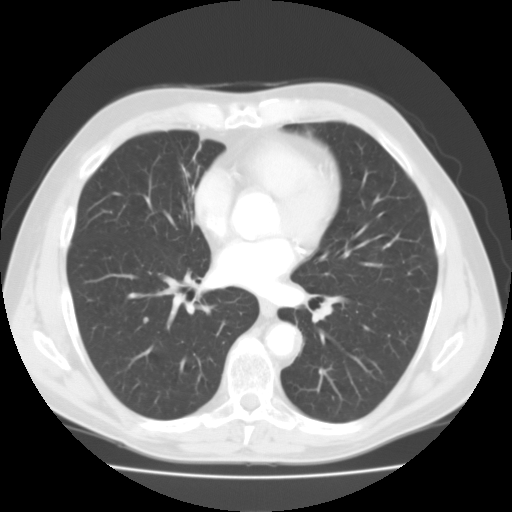
This is axial slice 55 of 109 (slice 1 is the lowest) of a chest CT; the image is 369 mm wide and the slice is 3.00 mm thick. Pulmonary nodule, outlined by one of the four readers. Box on this slice left=143, top=317, right=149, bottom=324, that reader's outline on this slice; longest diameter on this slice 5.8 mm. That reader's ratings, for the whole nodule: texture 5/5 (solid); margin 5/5 (circumscribed); sphericity 4/5; calcification absent; internal structure soft tissue; subtlety 3/5; malignancy likelihood 2/5. Scale key (1–5): texture non-solid→solid, margin indistinct→circumscribed, sphericity linear→round, subtlety extremely subtle→obvious, malignancy likelihood highly unlikely→highly suspicious of cancer. Box edges are in pixels from the top-left corner of the image.
Acquired at 135 kVp and reconstructed with the FC01 kernel.